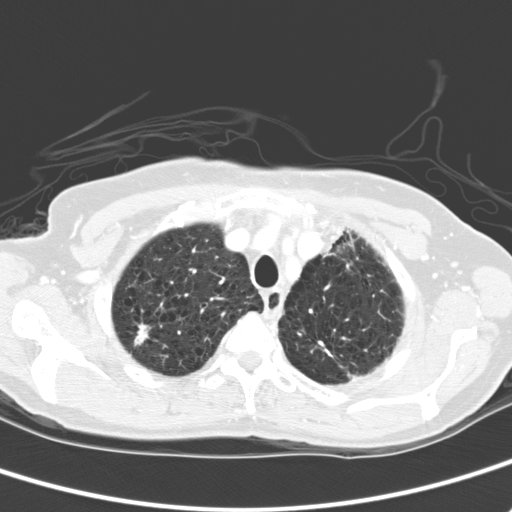
Chest CT, axial plane, 120 kVp, kernel D. Slice 215/280 from the bottom of the scan; thickness 2.00 mm; image width 314 mm.
Pulmonary nodule at left=134, top=322, right=153, bottom=348 (box = the union of the readers' outlines on this slice), outlined by all four readers; longest diameter on this slice 14.7–17.4 mm across the four outlines. Ratings across the readers, for the whole nodule: texture from 3/5 (part-solid) to 5/5 (solid) across the four readers; margin from 1/5 (indistinct) to 5/5 (circumscribed) across the four readers; sphericity from 2/5 to 4/5 across the four readers; calcification absent from all four readers; internal structure soft tissue, all four readers agreeing; subtlety 2–5/5 (the readers disagree); malignancy likelihood 3–5/5 (the readers disagree). Scale key (1–5): texture non-solid→solid, margin indistinct→circumscribed, sphericity linear→round, subtlety extremely subtle→obvious, malignancy likelihood highly unlikely→highly suspicious of cancer. Box edges are in pixels from the top-left corner of the image.